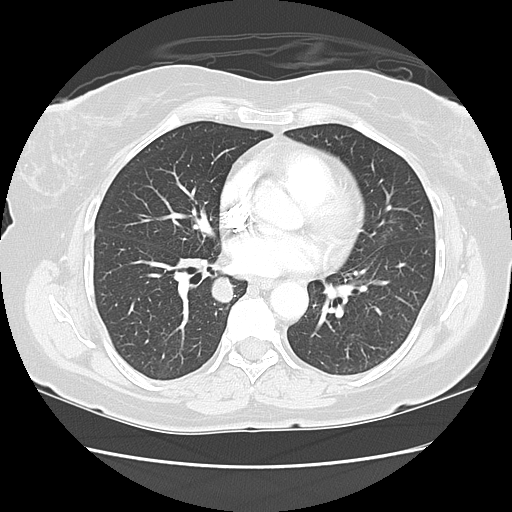
Axial slice 70 of 130 of a chest CT (slice 1 is the lowest), reconstructed with the LUNG kernel at 120 kVp; 2.50 mm slice thickness and 340 mm image width.
Pulmonary nodule at left=211, top=274, right=234, bottom=303 (box = the union of the readers' outlines on this slice), outlined by all four readers; longest diameter on this slice 18.4 mm on average over the four outlines (17.3–19.6 mm). Ratings, by the readers' most common answer with dissent counted, for the whole nodule: texture 5/5 (solid), all four readers agreeing; margin 5/5 (circumscribed) by three of four readers; the rest gave 4/5 (one); sphericity split among the readers: 4/5 (two), 5/5 (round) (two); calcification absent from all four readers; internal structure soft tissue from all four readers; subtlety 5/5, all four readers agreeing; most readers (three of four) put malignancy likelihood at 5/5, others 2/5 (one). Scale key (1–5): texture non-solid→solid, margin indistinct→circumscribed, sphericity linear→round, subtlety extremely subtle→obvious, malignancy likelihood highly unlikely→highly suspicious of cancer. Box edges are in pixels from the top-left corner of the image.